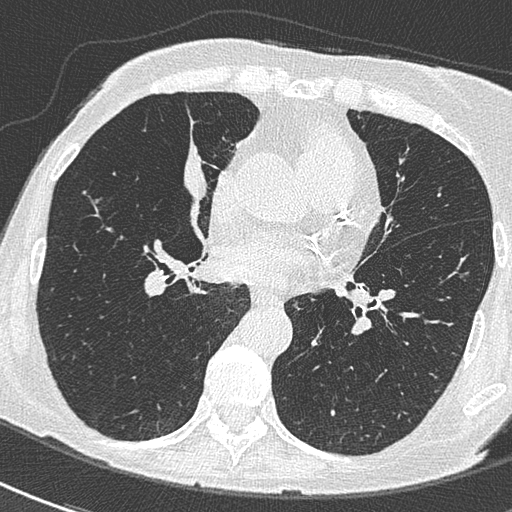
Axial chest CT slice 295 of 588 (counted from the lowest slice); tube voltage 120 kVp, convolution kernel B50f; slices 0.60 mm thick, image width 263 mm.
Pulmonary nodule at left=90, top=198, right=103, bottom=204 (box = the union of the readers' outlines on this slice), outlined by all four readers, two of them on this slice; longest diameter on this slice 5.2 mm on average over the two outlines (3.3–7.2 mm). Ratings, by the readers' most common answer with dissent counted, for the whole nodule: texture 5/5 (solid) from all four readers; most readers (three of four) put margin at 5/5 (circumscribed), others 4/5 (one); sphericity 3/5 (ovoid) by two of four readers; the rest gave 4/5 (one), 5/5 (round) (one); calcification absent, all four readers agreeing; internal structure soft tissue from all four readers; most readers (three of four) put subtlety at 5/5, others 4/5 (one); most readers (three of four) put malignancy likelihood at 3/5, others 2/5 (one). Scale key (1–5): texture non-solid→solid, margin indistinct→circumscribed, sphericity linear→round, subtlety extremely subtle→obvious, malignancy likelihood highly unlikely→highly suspicious of cancer. Box edges are in pixels from the top-left corner of the image.